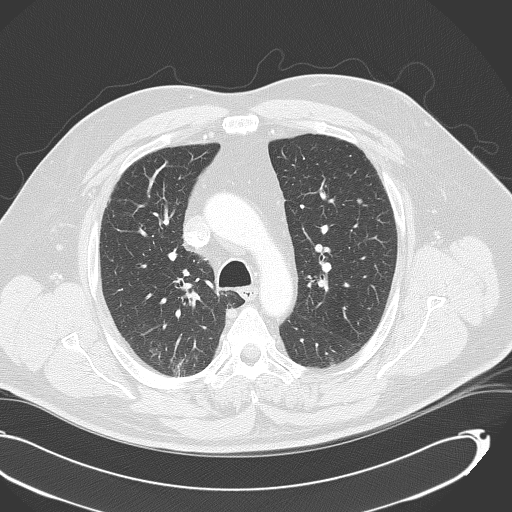
Chest CT, axial plane, 120 kVp, kernel B70f. Slice 249/333 from the bottom of the scan; thickness 2.00 mm; image width 397 mm.
Pulmonary nodule at left=356, top=197, right=363, bottom=205 (box = the union of the readers' outlines on this slice), outlined by two of the four readers; longest diameter on this slice 5.6–5.9 mm across the two outlines. Ratings across the readers, for the whole nodule: texture from 4/5 to 5/5 (solid) across the two readers; margin from 4/5 to 5/5 (circumscribed) across the two readers; sphericity from 4/5 to 5/5 (round) across the two readers; calcification absent, both readers agreeing; internal structure soft tissue from both readers; subtlety 3/5, both readers agreeing; malignancy likelihood from 2/5 to 3/5 across the two readers. Scale key (1–5): texture non-solid→solid, margin indistinct→circumscribed, sphericity linear→round, subtlety extremely subtle→obvious, malignancy likelihood highly unlikely→highly suspicious of cancer. Box edges are in pixels from the top-left corner of the image.